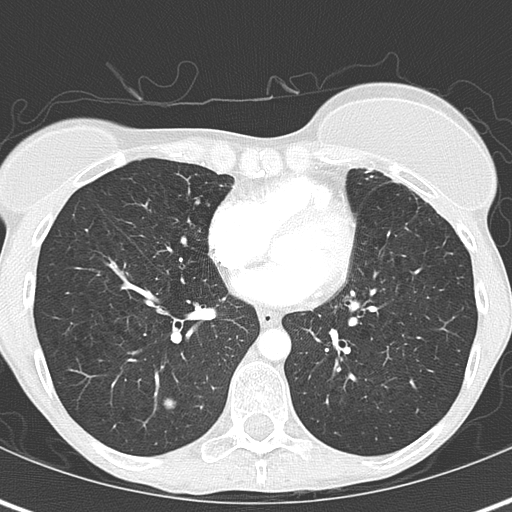
Chest CT, axial plane, 120 kVp, kernel B70f. Slice 169/345 from the bottom of the scan; thickness 2.00 mm; image width 277 mm.
Pulmonary nodule, outlined by all four readers. Box on this slice left=162, top=397, right=178, bottom=410, the union of the readers' outlines on this slice; longest diameter on this slice 7.8 mm on average over the four outlines (6.0–8.8 mm). Ratings, by the readers' most common answer with dissent counted, for the whole nodule: texture 5/5 (solid), all four readers agreeing; margin 5/5 (circumscribed), all four readers agreeing; sphericity split among the readers: 3/5 (ovoid) (two), 5/5 (round) (two); calcification split among the readers: laminated calcification (two), solid calcification (two); internal structure soft tissue, all four readers agreeing; subtlety 5/5, all four readers agreeing; malignancy likelihood 1/5, all four readers agreeing. Scale key (1–5): texture non-solid→solid, margin indistinct→circumscribed, sphericity linear→round, subtlety extremely subtle→obvious, malignancy likelihood highly unlikely→highly suspicious of cancer. Box edges are in pixels from the top-left corner of the image.